Axial chest CT slice 124 of 213 (counted from the lowest slice); tube voltage 120 kVp, convolution kernel BONE; slices 1.25 mm thick, image width 331 mm.
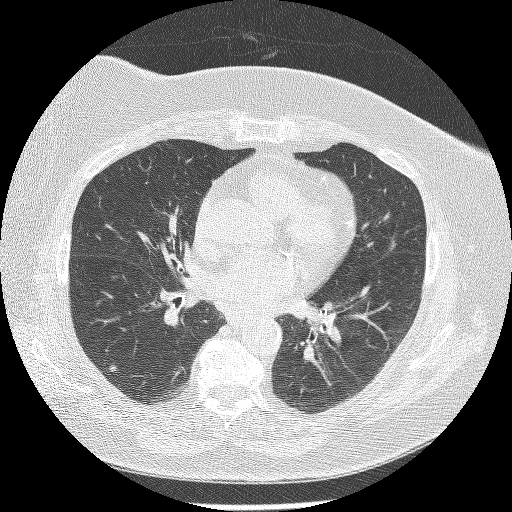
Pulmonary nodule outlined by three of the four readers; box left=108, top=363, right=117, bottom=372 (the union of the readers' outlines on this slice); the three outlines give a longest diameter on this slice between 6.1 and 6.7 mm. The readers' ratings, as ranges where they differ, for the whole nodule: texture from 3/5 (part-solid) to 5/5 (solid) across the three readers; margin from 1/5 (indistinct) to 4/5 across the three readers; sphericity from 3/5 (ovoid) to 4/5 across the three readers; calcification absent, all three readers agreeing; internal structure soft tissue from all three readers; subtlety rated between 3 and 4 out of 5 by the three readers; malignancy likelihood 2–4/5 (the readers disagree). Scale key (1–5): texture non-solid→solid, margin indistinct→circumscribed, sphericity linear→round, subtlety extremely subtle→obvious, malignancy likelihood highly unlikely→highly suspicious of cancer. Box edges are in pixels from the top-left corner of the image.